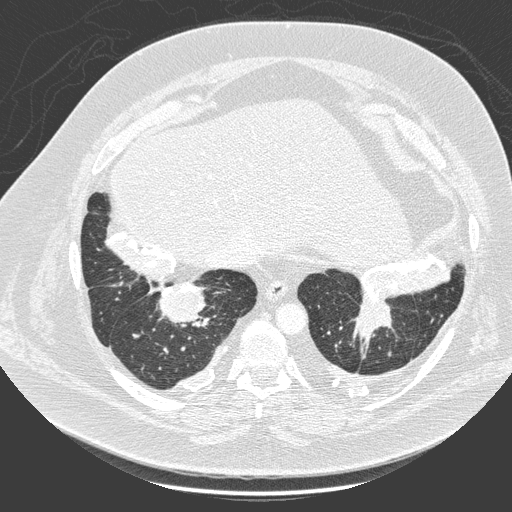
Chest CT, axial plane, 140 kVp, kernel D. Slice 59/280 from the bottom of the scan; thickness 1.00 mm; image width 410 mm.
Pulmonary nodule outlined by one of the four readers; box left=159, top=287, right=205, bottom=323 (that reader's outline on this slice); longest diameter on this slice 44.9 mm. Ratings by that reader, for the whole nodule: texture 5/5 (solid); margin 4/5; sphericity 5/5 (round); calcification non-central calcification; internal structure soft tissue; subtlety 5/5; malignancy likelihood 5/5. Scale key (1–5): texture non-solid→solid, margin indistinct→circumscribed, sphericity linear→round, subtlety extremely subtle→obvious, malignancy likelihood highly unlikely→highly suspicious of cancer. Box edges are in pixels from the top-left corner of the image.